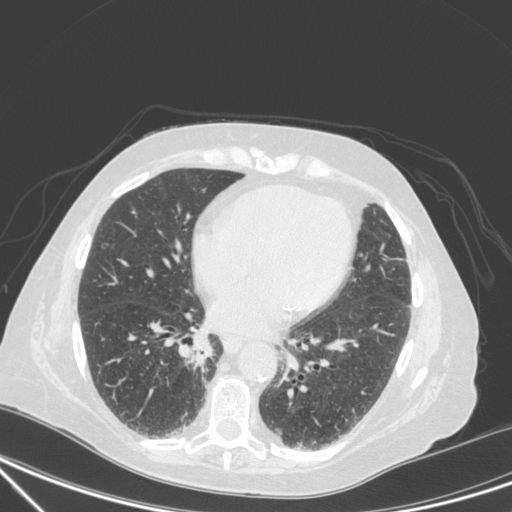
Axial chest CT slice 133 of 350 (counted from the lowest slice); 1.50 mm thick, image width 371 mm. Pulmonary nodule, outlined by one of the four readers. Box on this slice left=195, top=337, right=211, bottom=361, that reader's outline on this slice; longest diameter on this slice 18.3 mm. That reader's ratings, for the whole nodule: texture 5/5 (solid); margin 3/5; sphericity 3/5 (ovoid); calcification absent; internal structure soft tissue; subtlety 5/5; malignancy likelihood 4/5. Scale key (1–5): texture non-solid→solid, margin indistinct→circumscribed, sphericity linear→round, subtlety extremely subtle→obvious, malignancy likelihood highly unlikely→highly suspicious of cancer. Box edges are in pixels from the top-left corner of the image.
Tube voltage 120 kVp; convolution kernel C.